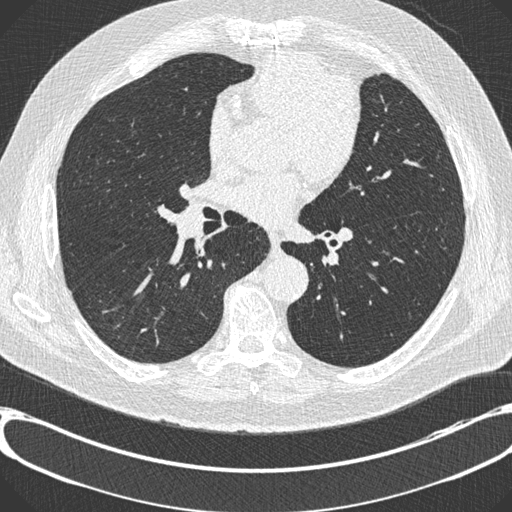
Axial chest CT slice 393 of 730 (counted from the lowest slice); tube voltage 120 kVp, convolution kernel B30f; slices 0.60 mm thick, image width 374 mm.
No nodule of 3 mm or larger was outlined by any of the four readers on this slice.